One axial slice (163 of 347, counting up from the lowest) of a chest CT acquired at 120 kVp with the B45f kernel; the image is 320 mm wide and the slice is 1.00 mm thick.
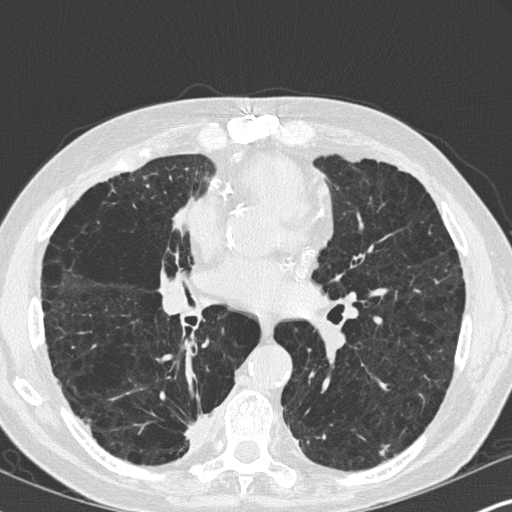
Pulmonary nodule, outlined by all four readers, three of them on this slice. Box on this slice left=379, top=444, right=391, bottom=459, the union of the readers' outlines on this slice; the three outlines give a longest diameter on this slice between 5.8 and 9.8 mm. The readers' ratings, as ranges where they differ, for the whole nodule: texture 5/5 (solid) from all four readers; margin from 3/5 to 5/5 (circumscribed) across the four readers; sphericity from 2/5 to 5/5 (round) across the four readers; calcification absent, all four readers agreeing; internal structure soft tissue, all four readers agreeing; subtlety rated between 2 and 5 out of 5 by the four readers; malignancy likelihood from 2/5 to 4/5 across the four readers. Scale key (1–5): texture non-solid→solid, margin indistinct→circumscribed, sphericity linear→round, subtlety extremely subtle→obvious, malignancy likelihood highly unlikely→highly suspicious of cancer. Box edges are in pixels from the top-left corner of the image.